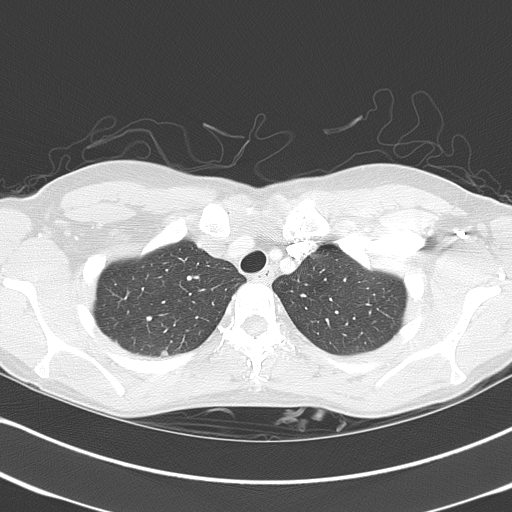
Axial chest CT slice 317 of 368 (counted from the lowest slice); 2.00 mm thick, image width 319 mm. Pulmonary nodule outlined by three of the four readers; box left=161, top=350, right=168, bottom=356 (the union of the readers' outlines on this slice); longest diameter on this slice 4.8 mm on average over the three outlines (4.7–5.0 mm). The readers' prevailing ratings and who disagreed, for the whole nodule: texture 5/5 (solid) from all three readers; margin split among the readers: 3/5 (one), 4/5 (one), 5/5 (circumscribed) (one); most readers (two of three) put sphericity at 4/5, others 3/5 (ovoid) (one); calcification absent, all three readers agreeing; internal structure soft tissue from all three readers; subtlety split among the readers: 3/5 (one), 4/5 (one), 5/5 (one); malignancy likelihood 2/5 by two of three readers; the rest gave 3/5 (one). Scale key (1–5): texture non-solid→solid, margin indistinct→circumscribed, sphericity linear→round, subtlety extremely subtle→obvious, malignancy likelihood highly unlikely→highly suspicious of cancer. Box edges are in pixels from the top-left corner of the image.
Scan settings: 120 kVp, B70f reconstruction kernel.